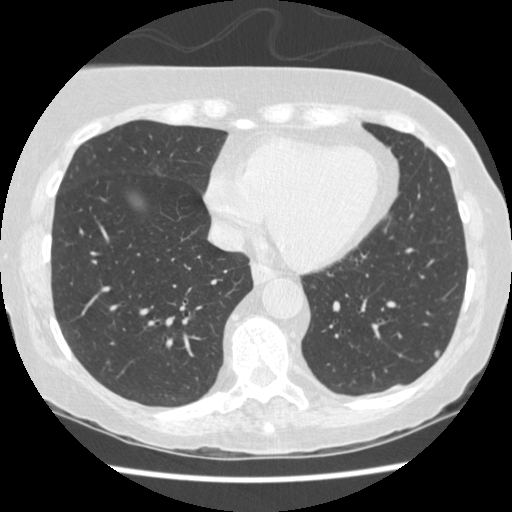
Axial chest CT slice 123 of 458 (counted from the lowest slice); tube voltage 120 kVp, convolution kernel STANDARD; slices 1.25 mm thick, image width 320 mm.
Pulmonary nodule, outlined by all four readers. Box on this slice left=434, top=349, right=441, bottom=358, the union of the readers' outlines on this slice; longest diameter on this slice 3.6–6.2 mm across the four outlines. Ratings across the readers, for the whole nodule: texture from 4/5 to 5/5 (solid) across the four readers; margin from 3/5 to 5/5 (circumscribed) across the four readers; sphericity from 2/5 to 4/5 across the four readers; calcification absent, all four readers agreeing; internal structure soft tissue, all four readers agreeing; subtlety from 3/5 to 5/5 across the four readers; malignancy likelihood from 2/5 to 3/5 across the four readers. Scale key (1–5): texture non-solid→solid, margin indistinct→circumscribed, sphericity linear→round, subtlety extremely subtle→obvious, malignancy likelihood highly unlikely→highly suspicious of cancer. Box edges are in pixels from the top-left corner of the image.